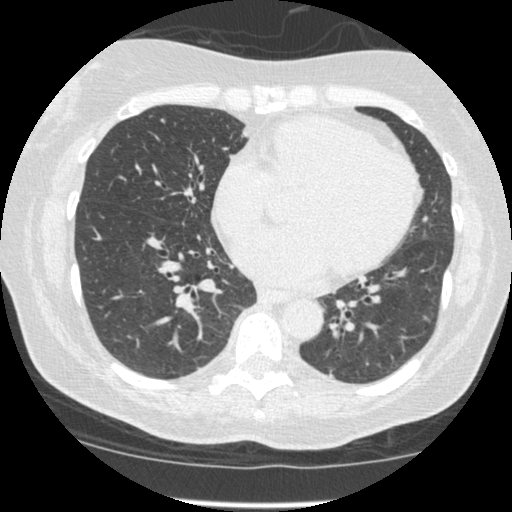
One axial slice (174 of 449, counting up from the lowest) of a chest CT acquired at 120 kVp with the STANDARD kernel; the image is 320 mm wide and the slice is 1.25 mm thick.
Pulmonary nodule at left=422, top=315, right=431, bottom=322 (box = the union of the readers' outlines on this slice), outlined by all four readers, two of them on this slice; median longest diameter on this slice 6.1 mm (readers' outlines 5.0–7.1 mm). Ratings, median across the readers with their spread, for the whole nodule: texture 4.5/5 at the median of four readers, spread 1/5 (non-solid) to 5/5 (solid); margin 4/5 at the median of four readers, spread 3/5 to 5/5 (circumscribed); sphericity 4.5/5 at the median of four readers, spread 3/5 (ovoid) to 5/5 (round); calcification absent, all four readers agreeing; internal structure soft tissue, all four readers agreeing; median subtlety 3.5/5 (readers ranged 3–4); malignancy likelihood 3/5, all four readers agreeing. Scale key (1–5): texture non-solid→solid, margin indistinct→circumscribed, sphericity linear→round, subtlety extremely subtle→obvious, malignancy likelihood highly unlikely→highly suspicious of cancer. Box edges are in pixels from the top-left corner of the image.